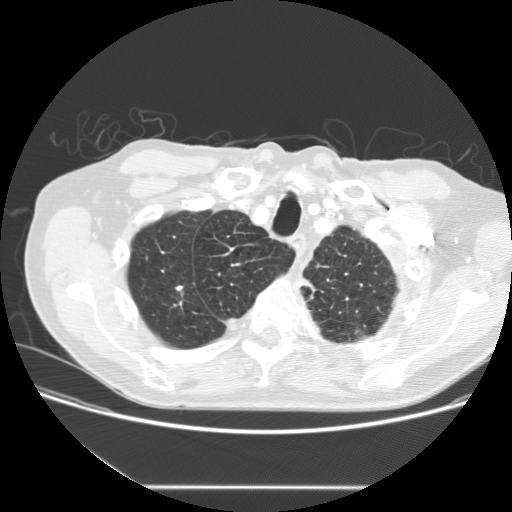
Axial slice 126 of 149 of a chest CT (slice 1 is the lowest), reconstructed with the STANDARD kernel at 120 kVp; 2.50 mm slice thickness and 380 mm image width.
Pulmonary nodule at left=175, top=285, right=184, bottom=292 (box = the union of the readers' outlines on this slice), outlined by all four readers; longest diameter on this slice 6.6 mm on average over the four outlines (6.1–7.0 mm). Ratings, by the readers' most common answer with dissent counted, for the whole nodule: texture 5/5 (solid), all four readers agreeing; most readers (three of four) put margin at 5/5 (circumscribed), others 4/5 (one); sphericity 4/5 by three of four readers; the rest gave 5/5 (round) (one); calcification solid calcification by three of four readers, absent (one); internal structure soft tissue from all four readers; most readers (three of four) put subtlety at 5/5, others 4/5 (one); malignancy likelihood 1/5 by three of four readers; the rest gave 3/5 (one). Scale key (1–5): texture non-solid→solid, margin indistinct→circumscribed, sphericity linear→round, subtlety extremely subtle→obvious, malignancy likelihood highly unlikely→highly suspicious of cancer. Box edges are in pixels from the top-left corner of the image.